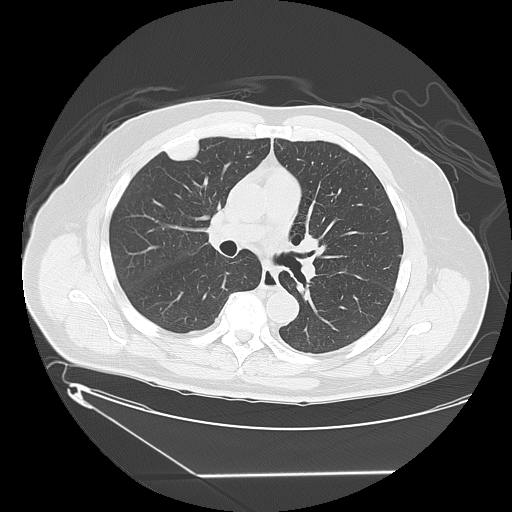
One axial slice (59 of 117, counting up from the lowest) of a chest CT acquired at 120 kVp with the LUNG kernel; the image is 460 mm wide and the slice is 2.50 mm thick.
Pulmonary nodule, outlined by three of the four readers. Box on this slice left=166, top=140, right=199, bottom=162, the union of the readers' outlines on this slice; longest diameter on this slice 30.5 mm on average over the three outlines (30.2–31.0 mm). Ratings, by the readers' most common answer with dissent counted, for the whole nodule: texture 5/5 (solid) from all three readers; margin 5/5 (circumscribed), all three readers agreeing; sphericity 3/5 (ovoid) by two of three readers; the rest gave 5/5 (round) (one); calcification absent, all three readers agreeing; internal structure soft tissue from all three readers; most readers (two of three) put subtlety at 5/5, others 3/5 (one); most readers (two of three) put malignancy likelihood at 2/5, others 5/5 (one). Scale key (1–5): texture non-solid→solid, margin indistinct→circumscribed, sphericity linear→round, subtlety extremely subtle→obvious, malignancy likelihood highly unlikely→highly suspicious of cancer. Box edges are in pixels from the top-left corner of the image.